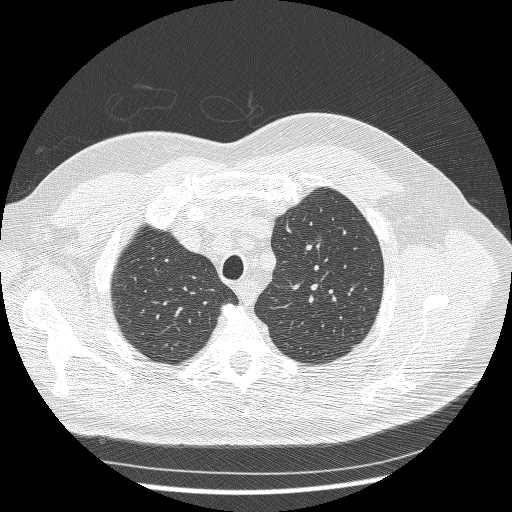
Chest CT, axial plane, 120 kVp, kernel BONE. Slice 214/250 from the bottom of the scan; thickness 1.25 mm; image width 369 mm.
Pulmonary nodule, outlined by three of the four readers, one of them on this slice. Box on this slice left=316, top=236, right=323, bottom=243, the one reader's outline on this slice; longest diameter on this slice 6.6 mm. Median ratings and the readers' spread, for the whole nodule: texture 1/5 (non-solid) from all three readers; median margin 1/5 (indistinct) (readers ranged 1/5 (indistinct) to 2/5); median sphericity 3/5 (ovoid) (readers ranged 2/5 to 5/5 (round)); calcification absent, all three readers agreeing; internal structure soft tissue from all three readers; median subtlety 1/5 (readers ranged 1–2); malignancy likelihood 3/5 at the median of three readers, spread 3–4. Scale key (1–5): texture non-solid→solid, margin indistinct→circumscribed, sphericity linear→round, subtlety extremely subtle→obvious, malignancy likelihood highly unlikely→highly suspicious of cancer. Box edges are in pixels from the top-left corner of the image.